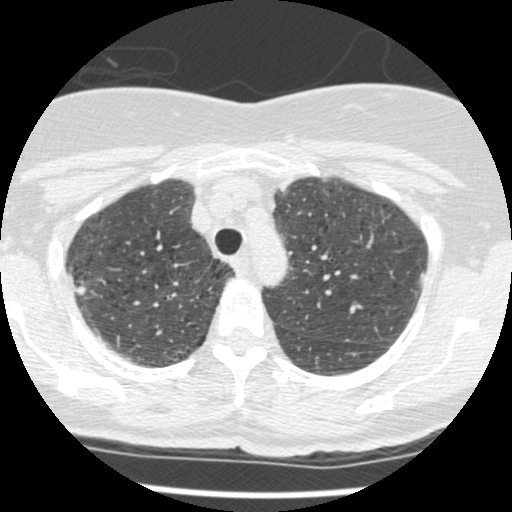
This is axial slice 383 of 465 (slice 1 is the lowest) of a chest CT; the image is 300 mm wide and the slice is 1.25 mm thick. Pulmonary nodule outlined by one of the four readers; box left=75, top=286, right=86, bottom=295 (that reader's outline on this slice); longest diameter on this slice 6.9 mm. That reader's ratings, for the whole nodule: texture 5/5 (solid); margin 4/5; sphericity 4/5; calcification absent; internal structure soft tissue; subtlety 3/5; malignancy likelihood 2/5. Scale key (1–5): texture non-solid→solid, margin indistinct→circumscribed, sphericity linear→round, subtlety extremely subtle→obvious, malignancy likelihood highly unlikely→highly suspicious of cancer. Box edges are in pixels from the top-left corner of the image.
Tube voltage 120 kVp; convolution kernel STANDARD.